Chest CT, axial plane, 120 kVp, kernel B30f. Slice 114/176 from the bottom of the scan; thickness 2.00 mm; image width 380 mm.
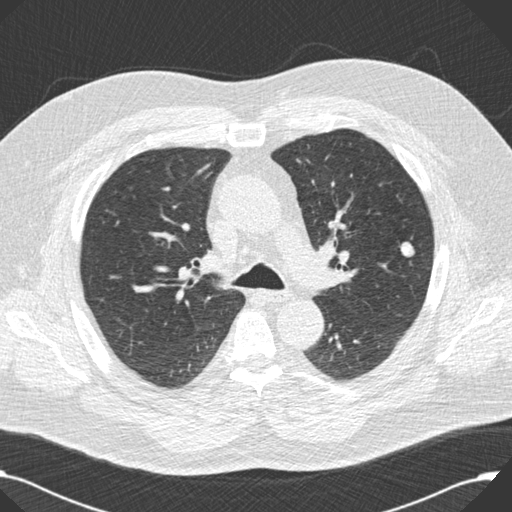
Pulmonary nodule, outlined by all four readers. Box on this slice left=399, top=241, right=416, bottom=258, the union of the readers' outlines on this slice; longest diameter on this slice 13.8 mm on average over the four outlines (12.4–15.0 mm). The readers' prevailing ratings and who disagreed, for the whole nodule: texture 5/5 (solid) from all four readers; most readers (three of four) put margin at 5/5 (circumscribed), others 4/5 (one); most readers (three of four) put sphericity at 4/5, others 5/5 (round) (one); calcification split among the readers: absent (two), non-central calcification (two); internal structure soft tissue from all four readers; subtlety 5/5 by three of four readers; the rest gave 3/5 (one); malignancy likelihood 2/5 by two of four readers; the rest gave 3/5 (one), 4/5 (one). Scale key (1–5): texture non-solid→solid, margin indistinct→circumscribed, sphericity linear→round, subtlety extremely subtle→obvious, malignancy likelihood highly unlikely→highly suspicious of cancer. Box edges are in pixels from the top-left corner of the image.